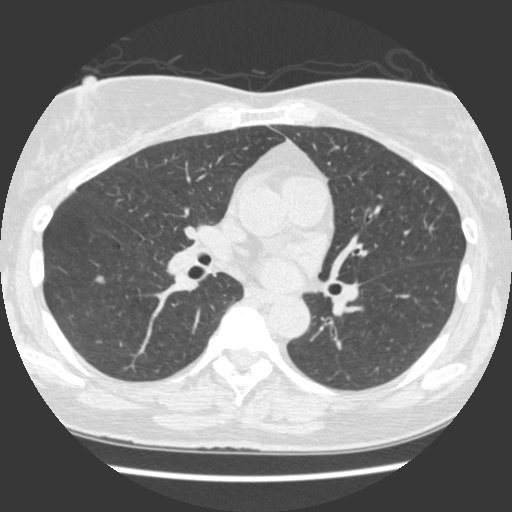
Chest CT, axial plane, 120 kVp, kernel STANDARD. Slice 201/429 from the bottom of the scan; thickness 1.25 mm; image width 300 mm.
Pulmonary nodule outlined by all four readers; box left=93, top=275, right=106, bottom=284 (the union of the readers' outlines on this slice); longest diameter on this slice 7.2 mm on average over the four outlines (6.7–7.6 mm). Ratings, by the readers' most common answer with dissent counted, for the whole nodule: texture split among the readers: 4/5 (two), 5/5 (solid) (two); margin 3/5 by three of four readers; the rest gave 5/5 (circumscribed) (one); sphericity 4/5 by two of four readers; the rest gave 2/5 (one), 3/5 (ovoid) (one); calcification absent from all four readers; internal structure soft tissue from all four readers; subtlety 3/5 by two of four readers; the rest gave 4/5 (one), 5/5 (one); malignancy likelihood 2/5 by two of four readers; the rest gave 3/5 (one), 4/5 (one). Scale key (1–5): texture non-solid→solid, margin indistinct→circumscribed, sphericity linear→round, subtlety extremely subtle→obvious, malignancy likelihood highly unlikely→highly suspicious of cancer. Box edges are in pixels from the top-left corner of the image.